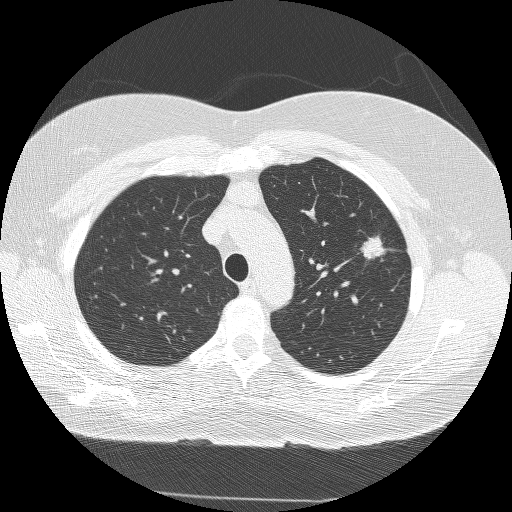
Axial chest CT slice 194 of 245 (counted from the lowest slice); tube voltage 120 kVp, convolution kernel BONE; slices 1.25 mm thick, image width 340 mm.
Pulmonary nodule, outlined by all four readers. Box on this slice left=358, top=233, right=389, bottom=260, the union of the readers' outlines on this slice; the four outlines give a longest diameter on this slice between 18.8 and 19.4 mm. The readers' ratings, as ranges where they differ, for the whole nodule: texture from 4/5 to 5/5 (solid) across the four readers; margin from 3/5 to 4/5 across the four readers; sphericity from 3/5 (ovoid) to 5/5 (round) across the four readers; calcification absent from all four readers; internal structure soft tissue from all four readers; subtlety 5/5, all four readers agreeing; malignancy likelihood 5/5 from all four readers. Scale key (1–5): texture non-solid→solid, margin indistinct→circumscribed, sphericity linear→round, subtlety extremely subtle→obvious, malignancy likelihood highly unlikely→highly suspicious of cancer. Box edges are in pixels from the top-left corner of the image.